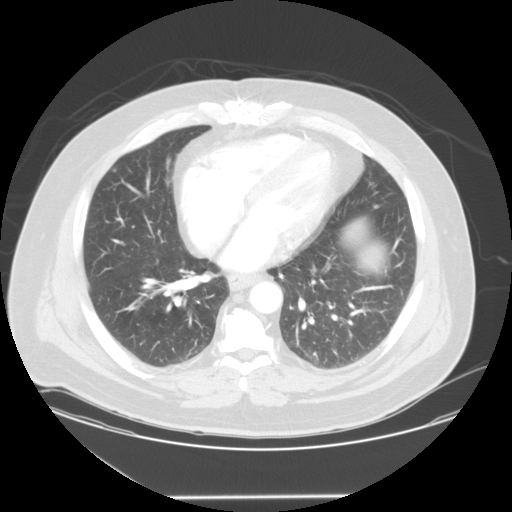
This is axial slice 66 of 127 (slice 1 is the lowest) of a chest CT; the image is 440 mm wide and the slice is 2.50 mm thick. Pulmonary nodule outlined by two of the four readers; box left=112, top=168, right=116, bottom=172 (the union of the readers' outlines on this slice); median longest diameter on this slice 3.7 mm (readers' outlines 3.6–3.8 mm). Median ratings and the readers' spread, for the whole nodule: texture 5/5 (solid) from both readers; median margin 2.5/5 (readers ranged 2/5 to 3/5); median sphericity 3/5 (ovoid) (readers ranged 2/5 to 4/5); calcification absent, both readers agreeing; internal structure soft tissue from both readers; median subtlety 3.5/5 (readers ranged 3–4); median malignancy likelihood 2.5/5 (readers ranged 2–3). Scale key (1–5): texture non-solid→solid, margin indistinct→circumscribed, sphericity linear→round, subtlety extremely subtle→obvious, malignancy likelihood highly unlikely→highly suspicious of cancer. Box edges are in pixels from the top-left corner of the image.
Acquired at 120 kVp and reconstructed with the STANDARD kernel.